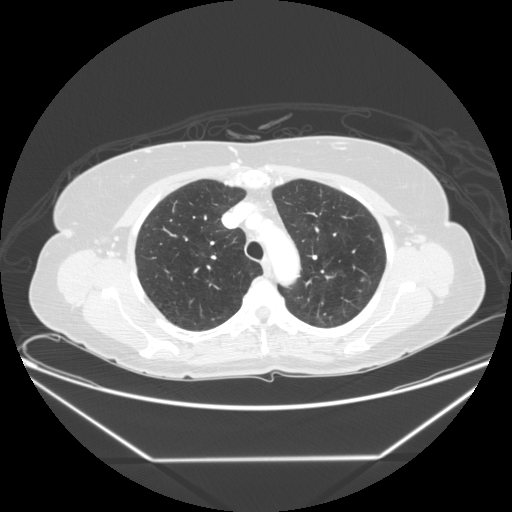
Chest CT, axial plane, 120 kVp, kernel STANDARD. Slice 175/245 from the bottom of the scan; thickness 1.25 mm; image width 423 mm.
Pulmonary nodule outlined by three of the four readers, one of them on this slice; box left=360, top=277, right=366, bottom=282 (the one reader's outline on this slice); longest diameter on this slice 5.5 mm. Ratings, by the readers' most common answer with dissent counted, for the whole nodule: texture 5/5 (solid), all three readers agreeing; most readers (two of three) put margin at 4/5, others 5/5 (circumscribed) (one); sphericity split among the readers: 3/5 (ovoid) (one), 4/5 (one), 5/5 (round) (one); calcification absent, all three readers agreeing; internal structure soft tissue, all three readers agreeing; most readers (two of three) put subtlety at 1/5, others 3/5 (one); malignancy likelihood 2/5 by two of three readers; the rest gave 3/5 (one). Scale key (1–5): texture non-solid→solid, margin indistinct→circumscribed, sphericity linear→round, subtlety extremely subtle→obvious, malignancy likelihood highly unlikely→highly suspicious of cancer. Box edges are in pixels from the top-left corner of the image.